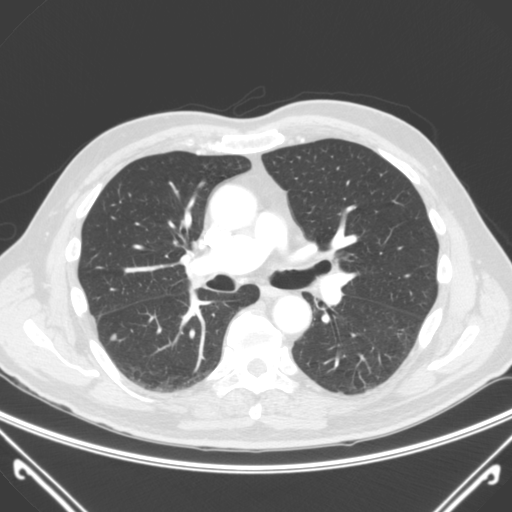
Chest CT, axial plane, 120 kVp, kernel B. Slice 147/285 from the bottom of the scan; thickness 2.00 mm; image width 383 mm.
Pulmonary nodule outlined by all four readers; box left=109, top=334, right=117, bottom=341 (the union of the readers' outlines on this slice); longest diameter on this slice 5.9 mm on average over the four outlines (4.8–6.7 mm). The readers' prevailing ratings and who disagreed, for the whole nodule: texture 5/5 (solid) by three of four readers; the rest gave 4/5 (one); most readers (three of four) put margin at 5/5 (circumscribed), others 4/5 (one); sphericity 5/5 (round) by two of four readers; the rest gave 2/5 (one), 4/5 (one); calcification absent, all four readers agreeing; internal structure soft tissue from all four readers; subtlety split among the readers: 2/5 (one), 3/5 (one), 4/5 (one), 5/5 (one); malignancy likelihood split among the readers: 2/5 (two), 4/5 (two). Scale key (1–5): texture non-solid→solid, margin indistinct→circumscribed, sphericity linear→round, subtlety extremely subtle→obvious, malignancy likelihood highly unlikely→highly suspicious of cancer. Box edges are in pixels from the top-left corner of the image.